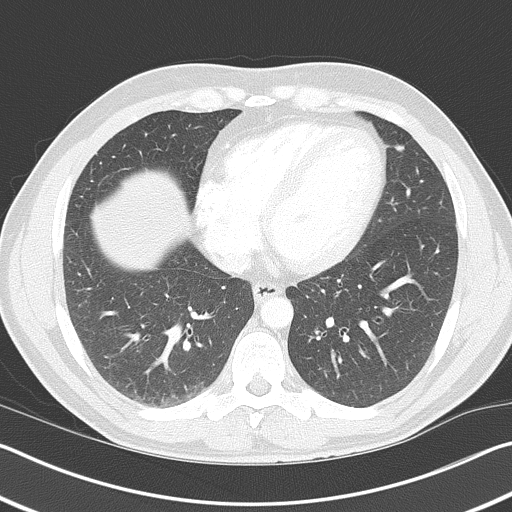
Axial chest CT slice 187 of 368 (counted from the lowest slice); 2.00 mm thick, image width 338 mm. Pulmonary nodule, outlined by one of the four readers. Box on this slice left=394, top=143, right=406, bottom=151, that reader's outline on this slice; longest diameter on this slice 8.4 mm. That reader's ratings, for the whole nodule: texture 1/5 (non-solid); margin 2/5; sphericity 5/5 (round); calcification absent; internal structure soft tissue; subtlety 1/5; malignancy likelihood 2/5. Scale key (1–5): texture non-solid→solid, margin indistinct→circumscribed, sphericity linear→round, subtlety extremely subtle→obvious, malignancy likelihood highly unlikely→highly suspicious of cancer. Box edges are in pixels from the top-left corner of the image.
Tube voltage 120 kVp; convolution kernel B70f.